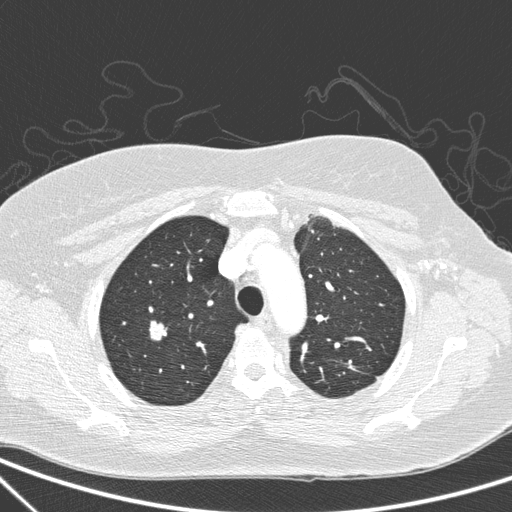
One axial slice (217 of 266, counting up from the lowest) of a chest CT acquired at 120 kVp with the D kernel; the image is 342 mm wide and the slice is 1.00 mm thick.
Pulmonary nodule, outlined by all four readers. Box on this slice left=149, top=320, right=167, bottom=343, the union of the readers' outlines on this slice; longest diameter on this slice 14.8 mm on average over the four outlines (13.8–15.5 mm). The readers' prevailing ratings and who disagreed, for the whole nodule: texture 5/5 (solid) from all four readers; margin 3/5 by two of four readers; the rest gave 2/5 (one), 5/5 (circumscribed) (one); sphericity 4/5 by two of four readers; the rest gave 3/5 (ovoid) (one), 5/5 (round) (one); calcification absent, all four readers agreeing; internal structure soft tissue from all four readers; subtlety 5/5, all four readers agreeing; malignancy likelihood 5/5 by three of four readers; the rest gave 2/5 (one). Scale key (1–5): texture non-solid→solid, margin indistinct→circumscribed, sphericity linear→round, subtlety extremely subtle→obvious, malignancy likelihood highly unlikely→highly suspicious of cancer. Box edges are in pixels from the top-left corner of the image.